Axial slice 135 of 161 of a chest CT (slice 1 is the lowest), reconstructed with the BONE kernel at 120 kVp; 1.25 mm slice thickness and 281 mm image width.
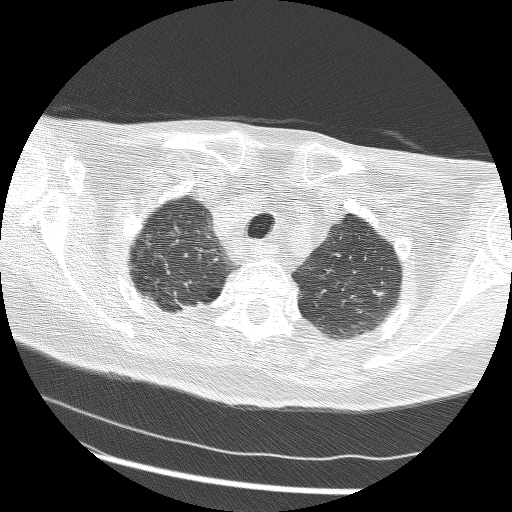
Pulmonary nodule at left=376, top=291, right=381, bottom=294 (box = that reader's outline on this slice), outlined by one of the four readers; longest diameter on this slice 3.2 mm. Ratings by that reader, for the whole nodule: texture 5/5 (solid); margin 4/5; sphericity 3/5 (ovoid); calcification absent; internal structure soft tissue; subtlety 2/5; malignancy likelihood 2/5. Scale key (1–5): texture non-solid→solid, margin indistinct→circumscribed, sphericity linear→round, subtlety extremely subtle→obvious, malignancy likelihood highly unlikely→highly suspicious of cancer. Box edges are in pixels from the top-left corner of the image.